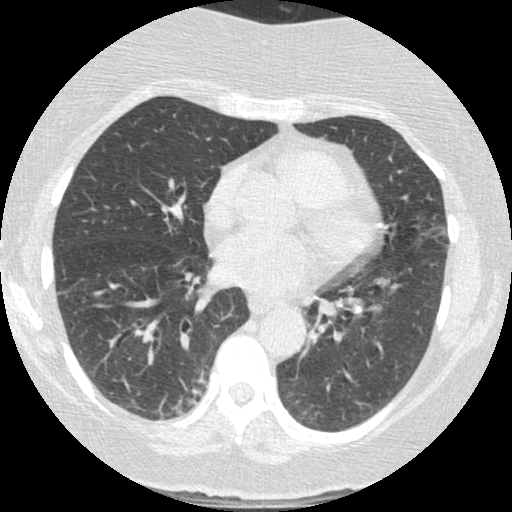
Axial slice 141 of 372 of a chest CT (slice 1 is the lowest), reconstructed with the STANDARD kernel at 120 kVp; 1.25 mm slice thickness and 300 mm image width.
No nodule 3 mm or larger was outlined here by any reader.